Axial chest CT slice 103 of 117 (counted from the lowest slice); tube voltage 130 kVp, convolution kernel B31s; slices 3.00 mm thick, image width 290 mm.
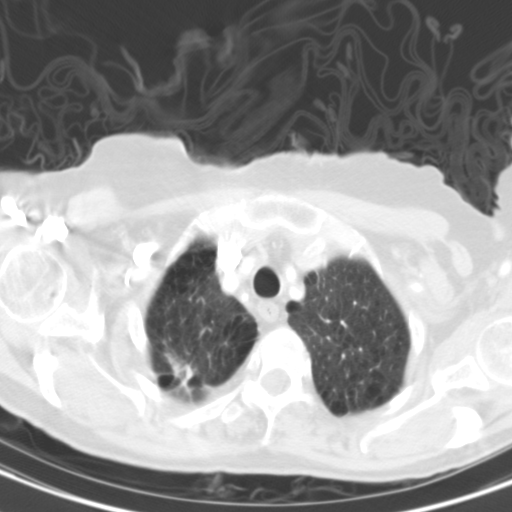
Pulmonary nodule at left=163, top=341, right=199, bottom=384 (box = the union of the readers' outlines on this slice), outlined by all four readers; the four outlines give a longest diameter on this slice between 18.2 and 27.9 mm. Ratings across the readers, for the whole nodule: texture 5/5 (solid), all four readers agreeing; margin from 1/5 (indistinct) to 4/5 across the four readers; sphericity from 3/5 (ovoid) to 5/5 (round) across the four readers; calcification absent, all four readers agreeing; internal structure soft tissue from all four readers; subtlety 5/5, all four readers agreeing; malignancy likelihood 5/5, all four readers agreeing. Scale key (1–5): texture non-solid→solid, margin indistinct→circumscribed, sphericity linear→round, subtlety extremely subtle→obvious, malignancy likelihood highly unlikely→highly suspicious of cancer. Box edges are in pixels from the top-left corner of the image.